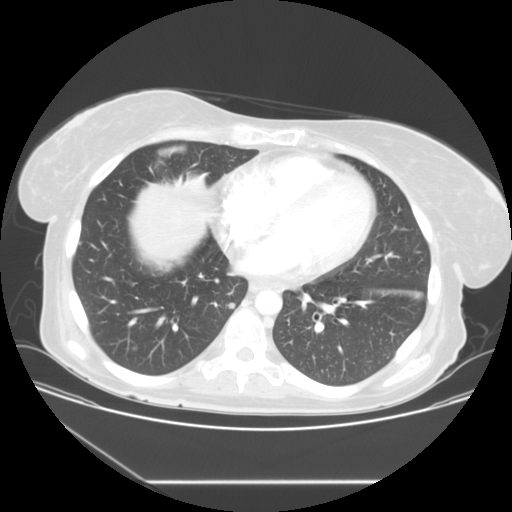
Chest CT, axial plane, 120 kVp, kernel STANDARD. Slice 58/117 from the bottom of the scan; thickness 2.50 mm; image width 400 mm.
Two pulmonary nodules are outlined on this slice; from the image's left to its right: (1) Pulmonary nodule outlined by one of the four readers; box left=132, top=347, right=137, bottom=350 (that reader's outline on this slice); longest diameter on this slice 4.6 mm. That reader's ratings, for the whole nodule: texture 5/5 (solid); margin 3/5; sphericity 5/5 (round); calcification absent; internal structure soft tissue; subtlety 2/5; malignancy likelihood 2/5. (2) Pulmonary nodule, outlined by three of the four readers. Box on this slice left=227, top=302, right=235, bottom=309, the union of the readers' outlines on this slice; median longest diameter on this slice 6.3 mm (readers' outlines 6.3–6.4 mm). Ratings, median across the readers with their spread, for the whole nodule: texture 5/5 (solid) from all three readers; margin 5/5 (circumscribed) at the median of three readers, spread 4/5 to 5/5 (circumscribed); sphericity 5/5 (round), all three readers agreeing; calcification absent, all three readers agreeing; internal structure soft tissue, all three readers agreeing; median subtlety 3/5 (readers ranged 3–5); malignancy likelihood 3/5 at the median of three readers, spread 2–3. Scale key (1–5): texture non-solid→solid, margin indistinct→circumscribed, sphericity linear→round, subtlety extremely subtle→obvious, malignancy likelihood highly unlikely→highly suspicious of cancer. Box edges are in pixels from the top-left corner of the image.